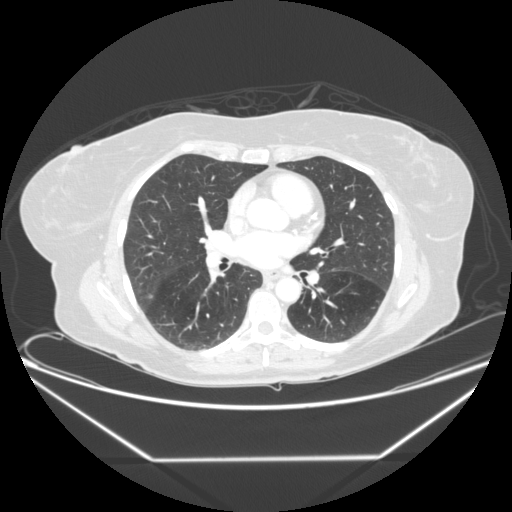
Axial slice 120 of 245 of a chest CT (slice 1 is the lowest), reconstructed with the STANDARD kernel at 120 kVp; 1.25 mm slice thickness and 423 mm image width.
Pulmonary nodule outlined by three of the four readers; box left=147, top=294, right=153, bottom=299 (the union of the readers' outlines on this slice); median longest diameter on this slice 4.8 mm (readers' outlines 4.1–5.5 mm). Ratings, median across the readers with their spread, for the whole nodule: texture 5/5 (solid), all three readers agreeing; median margin 5/5 (circumscribed) (readers ranged 3/5 to 5/5 (circumscribed)); median sphericity 5/5 (round) (readers ranged 4/5 to 5/5 (round)); calcification absent from all three readers; internal structure soft tissue from all three readers; median subtlety 3/5 (readers ranged 2–3); median malignancy likelihood 2/5 (readers ranged 2–3). Scale key (1–5): texture non-solid→solid, margin indistinct→circumscribed, sphericity linear→round, subtlety extremely subtle→obvious, malignancy likelihood highly unlikely→highly suspicious of cancer. Box edges are in pixels from the top-left corner of the image.